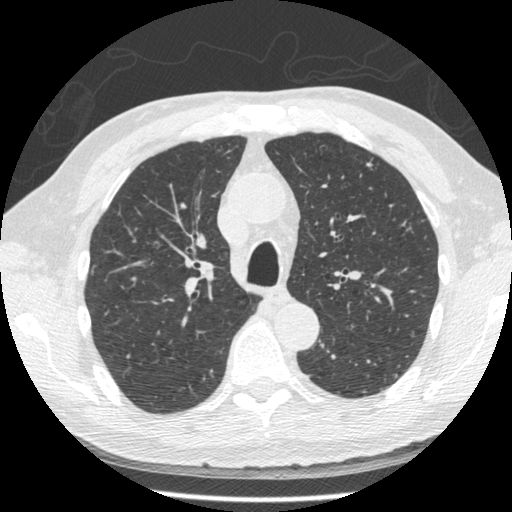
This is axial slice 330 of 481 (slice 1 is the lowest) of a chest CT; the image is 340 mm wide and the slice is 1.25 mm thick. Pulmonary nodule, outlined by two of the four readers. Box on this slice left=366, top=158, right=373, bottom=171, the union of the readers' outlines on this slice; longest diameter on this slice 8.4 mm on average over the two outlines (8.1–8.7 mm). The readers' prevailing ratings and who disagreed, for the whole nodule: texture split among the readers: 2/5 (one), 4/5 (one); margin split among the readers: 1/5 (indistinct) (one), 4/5 (one); sphericity split among the readers: 2/5 (one), 3/5 (ovoid) (one); calcification absent, both readers agreeing; internal structure soft tissue, both readers agreeing; subtlety split among the readers: 2/5 (one), 4/5 (one); malignancy likelihood split among the readers: 1/5 (one), 3/5 (one). Scale key (1–5): texture non-solid→solid, margin indistinct→circumscribed, sphericity linear→round, subtlety extremely subtle→obvious, malignancy likelihood highly unlikely→highly suspicious of cancer. Box edges are in pixels from the top-left corner of the image.
Tube voltage 120 kVp; convolution kernel STANDARD.